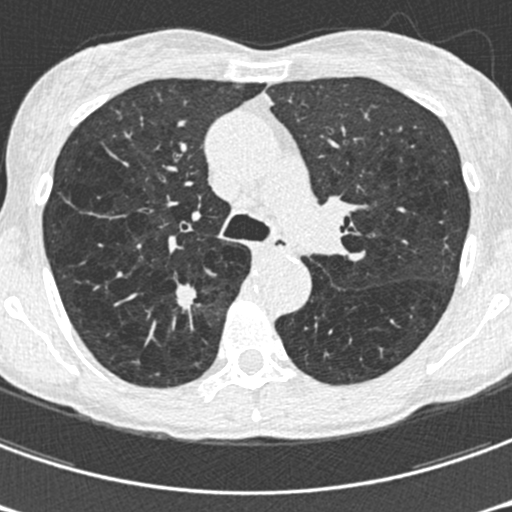
Axial slice 408 of 633 of a chest CT (slice 1 is the lowest), reconstructed with the B30f kernel at 120 kVp; 0.60 mm slice thickness and 277 mm image width.
Pulmonary nodule, outlined by all four readers. Box on this slice left=174, top=283, right=197, bottom=311, the union of the readers' outlines on this slice; longest diameter on this slice 14.7 mm on average over the four outlines (13.6–15.5 mm). Ratings, by the readers' most common answer with dissent counted, for the whole nodule: texture 5/5 (solid) from all four readers; margin 2/5 by two of four readers; the rest gave 1/5 (indistinct) (one), 3/5 (one); sphericity 3/5 (ovoid) by two of four readers; the rest gave 2/5 (one), 4/5 (one); calcification absent, all four readers agreeing; internal structure soft tissue from all four readers; subtlety 5/5 by three of four readers; the rest gave 4/5 (one); malignancy likelihood 5/5 by three of four readers; the rest gave 4/5 (one). Scale key (1–5): texture non-solid→solid, margin indistinct→circumscribed, sphericity linear→round, subtlety extremely subtle→obvious, malignancy likelihood highly unlikely→highly suspicious of cancer. Box edges are in pixels from the top-left corner of the image.